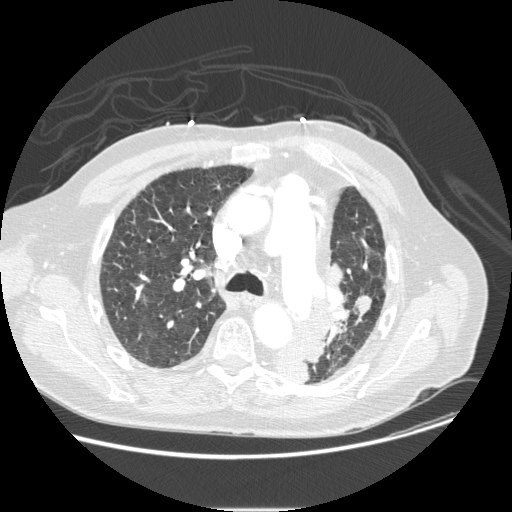
One axial slice (163 of 232, counting up from the lowest) of a chest CT acquired at 120 kVp with the STANDARD kernel; the image is 400 mm wide and the slice is 1.25 mm thick.
Pulmonary nodule, outlined by all four readers. Box on this slice left=352, top=295, right=372, bottom=318, the union of the readers' outlines on this slice; longest diameter on this slice 17.9 mm on average over the four outlines (17.6–18.4 mm). Ratings, by the readers' most common answer with dissent counted, for the whole nodule: texture 5/5 (solid), all four readers agreeing; margin split among the readers: 4/5 (two), 5/5 (circumscribed) (two); sphericity 3/5 (ovoid) from all four readers; calcification absent, all four readers agreeing; internal structure soft tissue, all four readers agreeing; subtlety split among the readers: 4/5 (two), 5/5 (two); malignancy likelihood split among the readers: 2/5 (one), 3/5 (one), 4/5 (one), 5/5 (one). Scale key (1–5): texture non-solid→solid, margin indistinct→circumscribed, sphericity linear→round, subtlety extremely subtle→obvious, malignancy likelihood highly unlikely→highly suspicious of cancer. Box edges are in pixels from the top-left corner of the image.